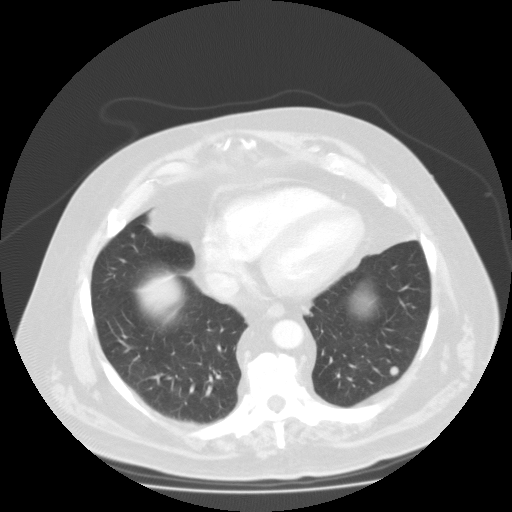
Chest CT, axial plane, 135 kVp, kernel FC01. Slice 48/123 from the bottom of the scan; thickness 3.00 mm; image width 449 mm.
Pulmonary nodule at left=389, top=366, right=399, bottom=376 (box = the union of the readers' outlines on this slice), outlined by all four readers; longest diameter on this slice 9.7 mm on average over the four outlines (8.8–10.2 mm). Ratings, by the readers' most common answer with dissent counted, for the whole nodule: texture 5/5 (solid), all four readers agreeing; margin 5/5 (circumscribed), all four readers agreeing; sphericity 5/5 (round), all four readers agreeing; calcification absent from all four readers; internal structure soft tissue, all four readers agreeing; subtlety 5/5 by two of four readers; the rest gave 3/5 (one), 4/5 (one); malignancy likelihood 3/5 by two of four readers; the rest gave 2/5 (one), 4/5 (one). Scale key (1–5): texture non-solid→solid, margin indistinct→circumscribed, sphericity linear→round, subtlety extremely subtle→obvious, malignancy likelihood highly unlikely→highly suspicious of cancer. Box edges are in pixels from the top-left corner of the image.